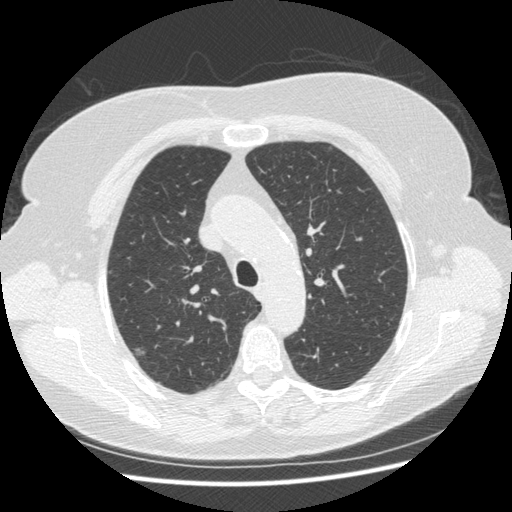
Slice 308/413 of a chest CT, counting up from the lowest; image width 360 mm, slice thickness 1.25 mm. Pulmonary nodule, outlined by three of the four readers. Box on this slice left=133, top=348, right=146, bottom=357, the union of the readers' outlines on this slice; longest diameter on this slice 7.6–9.4 mm across the three outlines. Ratings across the readers, for the whole nodule: texture from 2/5 to 5/5 (solid) across the three readers; margin from 1/5 (indistinct) to 4/5 across the three readers; sphericity from 3/5 (ovoid) to 4/5 across the three readers; calcification absent from all three readers; internal structure soft tissue from all three readers; subtlety from 4/5 to 5/5 across the three readers; malignancy likelihood 4/5 from all three readers. Scale key (1–5): texture non-solid→solid, margin indistinct→circumscribed, sphericity linear→round, subtlety extremely subtle→obvious, malignancy likelihood highly unlikely→highly suspicious of cancer. Box edges are in pixels from the top-left corner of the image.
Scan settings: 120 kVp, STANDARD reconstruction kernel.